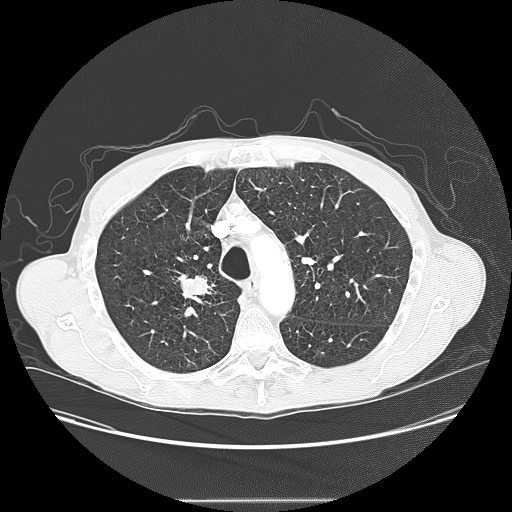
Axial chest CT slice 107 of 145 (counted from the lowest slice); 2.50 mm thick, image width 400 mm. Pulmonary nodule, outlined by all four readers. Box on this slice left=178, top=274, right=215, bottom=306, the union of the readers' outlines on this slice; longest diameter on this slice 28.6 mm on average over the four outlines (26.9–31.1 mm). The readers' prevailing ratings and who disagreed, for the whole nodule: texture 5/5 (solid) by three of four readers; the rest gave 4/5 (one); margin 3/5 by two of four readers; the rest gave 2/5 (one), 4/5 (one); sphericity 4/5 by two of four readers; the rest gave 3/5 (ovoid) (one), 5/5 (round) (one); calcification absent from all four readers; internal structure soft tissue from all four readers; subtlety 5/5 from all four readers; most readers (three of four) put malignancy likelihood at 5/5, others 4/5 (one). Scale key (1–5): texture non-solid→solid, margin indistinct→circumscribed, sphericity linear→round, subtlety extremely subtle→obvious, malignancy likelihood highly unlikely→highly suspicious of cancer. Box edges are in pixels from the top-left corner of the image.
Tube voltage 120 kVp; convolution kernel LUNG.